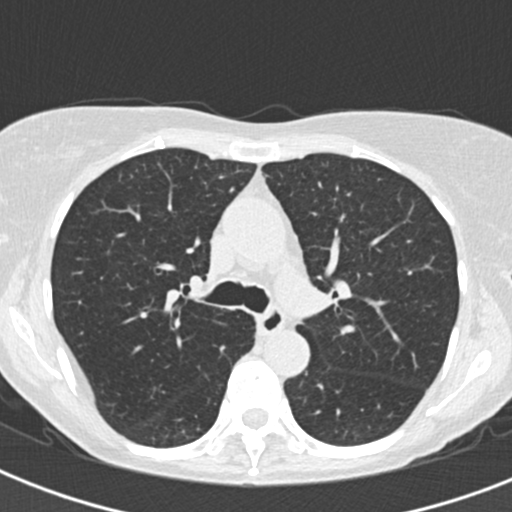
Slice 125/192 of a chest CT, counting up from the lowest; image width 290 mm, slice thickness 2.00 mm. None of the four readers outlined a nodule of 3 mm or more on this slice.
Tube voltage 120 kVp; convolution kernel B30f.